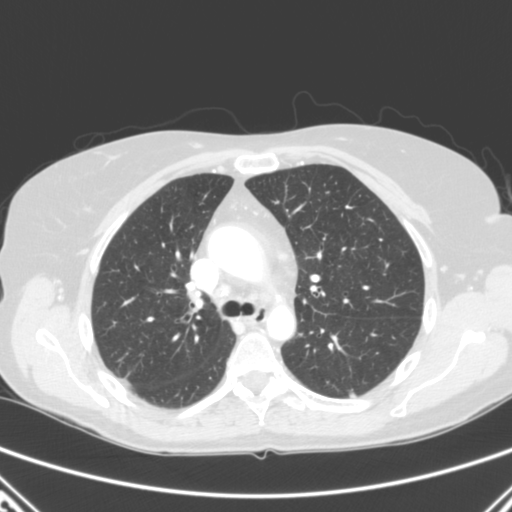
Axial chest CT slice 185 of 280 (counted from the lowest slice); tube voltage 120 kVp, convolution kernel B; slices 2.00 mm thick, image width 346 mm.
Pulmonary nodule outlined by one of the four readers; box left=350, top=392, right=357, bottom=397 (that reader's outline on this slice); longest diameter on this slice 5.4 mm. Ratings by that reader, for the whole nodule: texture 4/5; margin 3/5; sphericity 2/5; calcification absent; internal structure soft tissue; subtlety 3/5; malignancy likelihood 1/5. Scale key (1–5): texture non-solid→solid, margin indistinct→circumscribed, sphericity linear→round, subtlety extremely subtle→obvious, malignancy likelihood highly unlikely→highly suspicious of cancer. Box edges are in pixels from the top-left corner of the image.